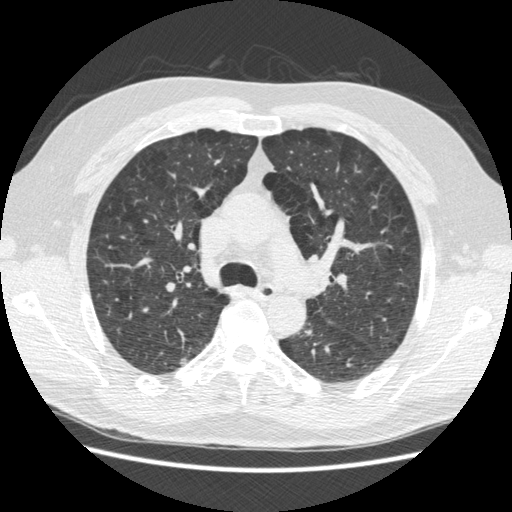
Axial slice 281 of 471 of a chest CT (slice 1 is the lowest), reconstructed with the STANDARD kernel at 120 kVp; 1.25 mm slice thickness and 360 mm image width.
Pulmonary nodule outlined by one of the four readers; box left=181, top=358, right=187, bottom=365 (that reader's outline on this slice); longest diameter on this slice 5.4 mm. Ratings by that reader, for the whole nodule: texture 2/5; margin 1/5 (indistinct); sphericity 3/5 (ovoid); calcification absent; internal structure soft tissue; subtlety 2/5; malignancy likelihood 3/5. Scale key (1–5): texture non-solid→solid, margin indistinct→circumscribed, sphericity linear→round, subtlety extremely subtle→obvious, malignancy likelihood highly unlikely→highly suspicious of cancer. Box edges are in pixels from the top-left corner of the image.